One axial slice (56 of 129, counting up from the lowest) of a chest CT acquired at 135 kVp with the FC01 kernel; the image is 339 mm wide and the slice is 3.00 mm thick.
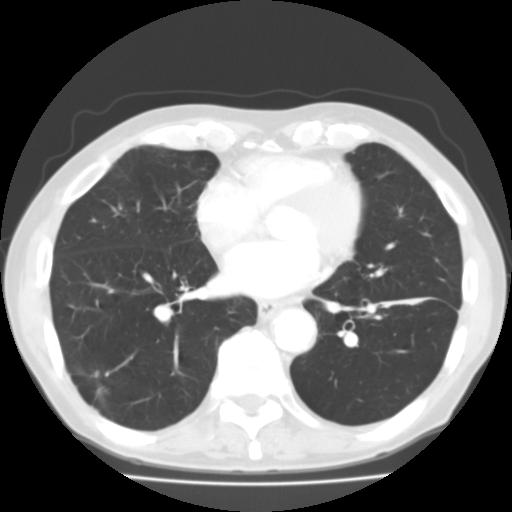
Pulmonary nodule outlined by two of the four readers; box left=75, top=367, right=111, bottom=408 (the union of the readers' outlines on this slice); longest diameter on this slice 30.7 mm on average over the two outlines (28.3–33.1 mm). The readers' prevailing ratings and who disagreed, for the whole nodule: texture split among the readers: 3/5 (part-solid) (one), 4/5 (one); margin split among the readers: 1/5 (indistinct) (one), 4/5 (one); sphericity split among the readers: 3/5 (ovoid) (one), 5/5 (round) (one); calcification absent, both readers agreeing; internal structure soft tissue from both readers; subtlety 5/5, both readers agreeing; malignancy likelihood split among the readers: 3/5 (one), 4/5 (one). Scale key (1–5): texture non-solid→solid, margin indistinct→circumscribed, sphericity linear→round, subtlety extremely subtle→obvious, malignancy likelihood highly unlikely→highly suspicious of cancer. Box edges are in pixels from the top-left corner of the image.